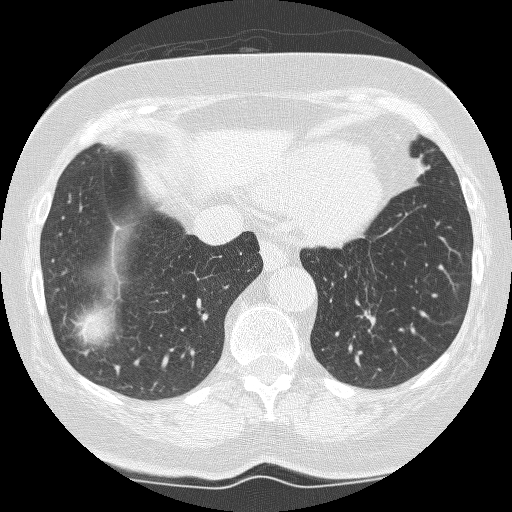
Axial chest CT slice 76 of 246 (counted from the lowest slice); 1.25 mm thick, image width 290 mm. Pulmonary nodule outlined by all four readers, three of them on this slice; box left=363, top=310, right=377, bottom=327 (the union of the readers' outlines on this slice); median longest diameter on this slice 6.6 mm (readers' outlines 6.0–10.6 mm). Median ratings and the readers' spread, for the whole nodule: texture 5/5 (solid), all four readers agreeing; margin 3/5 at the median of four readers, spread 2/5 to 4/5; sphericity 3.5/5 at the median of four readers, spread 2/5 to 4/5; calcification absent from all four readers; internal structure soft tissue, all four readers agreeing; subtlety 4.5/5 at the median of four readers, spread 4–5; malignancy likelihood 4.5/5 at the median of four readers, spread 3–5. Scale key (1–5): texture non-solid→solid, margin indistinct→circumscribed, sphericity linear→round, subtlety extremely subtle→obvious, malignancy likelihood highly unlikely→highly suspicious of cancer. Box edges are in pixels from the top-left corner of the image.
Acquired at 120 kVp and reconstructed with the BONE kernel.